Chest CT, axial plane, 120 kVp, kernel BONE. Slice 59/208 from the bottom of the scan; thickness 1.25 mm; image width 370 mm.
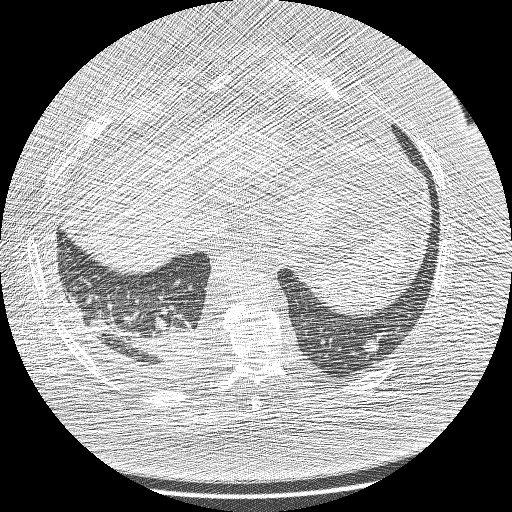
Pulmonary nodule, outlined by all four readers, three of them on this slice. Box on this slice left=363, top=338, right=379, bottom=352, the union of the readers' outlines on this slice; longest diameter on this slice 11.7 mm on average over the three outlines (11.4–12.3 mm). Ratings, by the readers' most common answer with dissent counted, for the whole nodule: texture 5/5 (solid) from all four readers; margin 4/5, all four readers agreeing; sphericity 5/5 (round) by two of four readers; the rest gave 3/5 (ovoid) (one), 4/5 (one); calcification absent by three of four readers, central calcification (one); internal structure soft tissue, all four readers agreeing; subtlety 5/5 by two of four readers; the rest gave 3/5 (one), 4/5 (one); malignancy likelihood split among the readers: 1/5 (one), 3/5 (one), 4/5 (one), 5/5 (one). Scale key (1–5): texture non-solid→solid, margin indistinct→circumscribed, sphericity linear→round, subtlety extremely subtle→obvious, malignancy likelihood highly unlikely→highly suspicious of cancer. Box edges are in pixels from the top-left corner of the image.